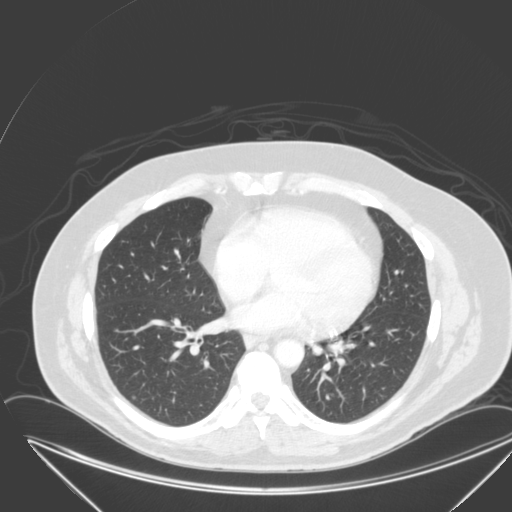
Chest CT, axial plane, 120 kVp, kernel B. Slice 136/315 from the bottom of the scan; thickness 2.00 mm; image width 425 mm.
Pulmonary nodule, outlined by all four readers. Box on this slice left=132, top=395, right=137, bottom=401, the union of the readers' outlines on this slice; longest diameter on this slice 3.7 mm on average over the four outlines (2.3–5.6 mm). Ratings, by the readers' most common answer with dissent counted, for the whole nodule: most readers (three of four) put texture at 5/5 (solid), others 4/5 (one); most readers (three of four) put margin at 5/5 (circumscribed), others 4/5 (one); sphericity 5/5 (round) by three of four readers; the rest gave 4/5 (one); calcification absent from all four readers; internal structure soft tissue from all four readers; subtlety split among the readers: 2/5 (one), 3/5 (one), 4/5 (one), 5/5 (one); malignancy likelihood split among the readers: 2/5 (two), 3/5 (two). Scale key (1–5): texture non-solid→solid, margin indistinct→circumscribed, sphericity linear→round, subtlety extremely subtle→obvious, malignancy likelihood highly unlikely→highly suspicious of cancer. Box edges are in pixels from the top-left corner of the image.